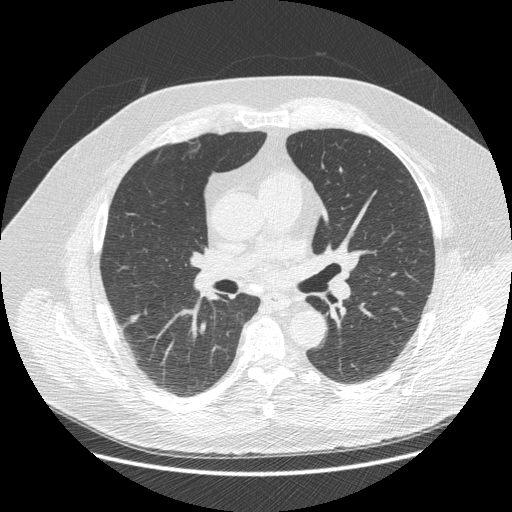
This is axial slice 282 of 477 (slice 1 is the lowest) of a chest CT; the image is 400 mm wide and the slice is 1.25 mm thick. Pulmonary nodule at left=130, top=314, right=139, bottom=323 (box = the union of the readers' outlines on this slice), outlined by all four readers; median longest diameter on this slice 8.6 mm (readers' outlines 8.3–8.9 mm). Ratings, median across the readers with their spread, for the whole nodule: median texture 4/5 (readers ranged 1/5 (non-solid) to 5/5 (solid)); margin 3.5/5 at the median of four readers, spread 2/5 to 5/5 (circumscribed); sphericity 2.5/5 at the median of four readers, spread 2/5 to 4/5; calcification absent from all four readers; internal structure soft tissue, all four readers agreeing; median subtlety 4.5/5 (readers ranged 3–5); malignancy likelihood 3.5/5 at the median of four readers, spread 2–4. Scale key (1–5): texture non-solid→solid, margin indistinct→circumscribed, sphericity linear→round, subtlety extremely subtle→obvious, malignancy likelihood highly unlikely→highly suspicious of cancer. Box edges are in pixels from the top-left corner of the image.
Acquired at 120 kVp and reconstructed with the STANDARD kernel.